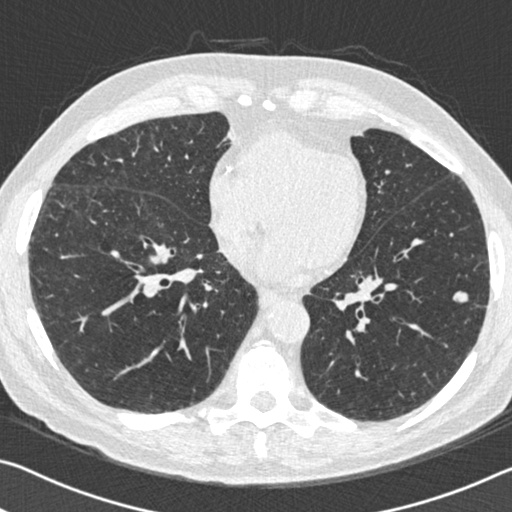
Axial chest CT slice 241 of 525 (counted from the lowest slice); 0.75 mm thick, image width 338 mm. Pulmonary nodule, outlined by all four readers. Box on this slice left=453, top=291, right=469, bottom=303, the union of the readers' outlines on this slice; median longest diameter on this slice 9.9 mm (readers' outlines 9.0–10.7 mm). Median ratings and the readers' spread, for the whole nodule: texture 5/5 (solid), all four readers agreeing; margin 5/5 (circumscribed) from all four readers; sphericity 4/5 at the median of four readers, spread 3/5 (ovoid) to 5/5 (round); calcification absent, all four readers agreeing; internal structure soft tissue, all four readers agreeing; subtlety 5/5, all four readers agreeing; malignancy likelihood 4.5/5 at the median of four readers, spread 3–5. Scale key (1–5): texture non-solid→solid, margin indistinct→circumscribed, sphericity linear→round, subtlety extremely subtle→obvious, malignancy likelihood highly unlikely→highly suspicious of cancer. Box edges are in pixels from the top-left corner of the image.
Acquired at 120 kVp and reconstructed with the B30f kernel.